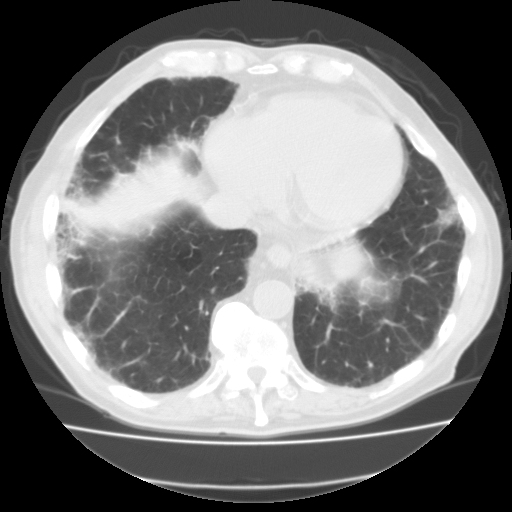
Chest CT, axial plane, 135 kVp, kernel FC01. Slice 33/111 from the bottom of the scan; thickness 3.00 mm; image width 366 mm.
Pulmonary nodule outlined by all four readers; box left=432, top=202, right=458, bottom=229 (the union of the readers' outlines on this slice); median longest diameter on this slice 17.0 mm (readers' outlines 14.3–20.8 mm). Median ratings and the readers' spread, for the whole nodule: texture 5/5 (solid) from all four readers; margin 5/5 (circumscribed) at the median of four readers, spread 4/5 to 5/5 (circumscribed); median sphericity 3.5/5 (readers ranged 3/5 (ovoid) to 5/5 (round)); calcification absent, all four readers agreeing; internal structure soft tissue from all four readers; subtlety 5/5 from all four readers; malignancy likelihood 3.5/5 at the median of four readers, spread 2–5. Scale key (1–5): texture non-solid→solid, margin indistinct→circumscribed, sphericity linear→round, subtlety extremely subtle→obvious, malignancy likelihood highly unlikely→highly suspicious of cancer. Box edges are in pixels from the top-left corner of the image.